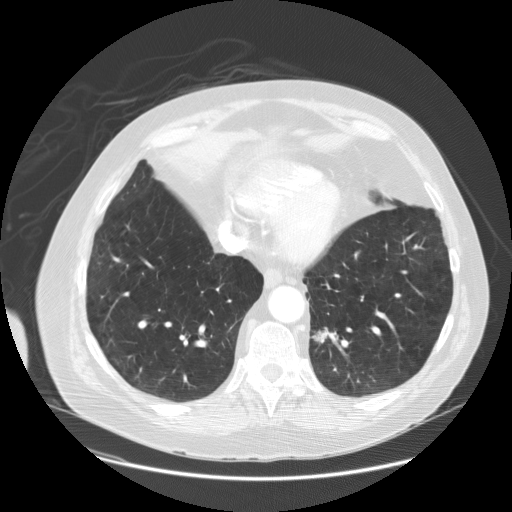
Axial slice 52 of 149 of a chest CT (slice 1 is the lowest), reconstructed with the STANDARD kernel at 120 kVp; 2.50 mm slice thickness and 420 mm image width.
Pulmonary nodule, outlined by all four readers. Box on this slice left=310, top=327, right=329, bottom=343, the union of the readers' outlines on this slice; longest diameter on this slice 8.2–15.8 mm across the four outlines. The readers' ratings, as ranges where they differ, for the whole nodule: texture from 4/5 to 5/5 (solid) across the four readers; margin from 3/5 to 5/5 (circumscribed) across the four readers; sphericity from 3/5 (ovoid) to 5/5 (round) across the four readers; calcification absent, all four readers agreeing; internal structure soft tissue from all four readers; subtlety 4–5/5 (the readers disagree); malignancy likelihood rated between 3 and 5 out of 5 by the four readers. Scale key (1–5): texture non-solid→solid, margin indistinct→circumscribed, sphericity linear→round, subtlety extremely subtle→obvious, malignancy likelihood highly unlikely→highly suspicious of cancer. Box edges are in pixels from the top-left corner of the image.